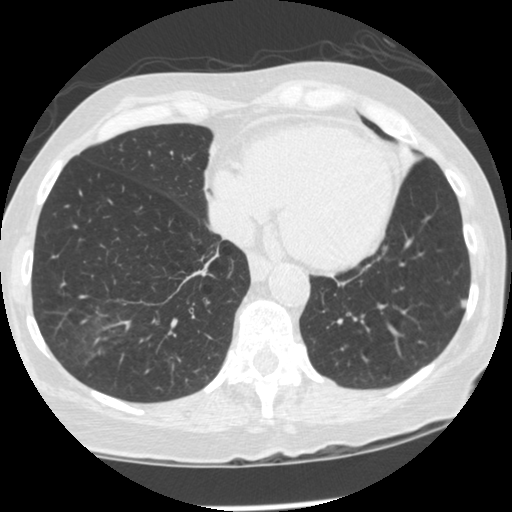
Chest CT, axial plane, 120 kVp, kernel STANDARD. Slice 116/474 from the bottom of the scan; thickness 1.25 mm; image width 320 mm.
Pulmonary nodule at left=459, top=299, right=468, bottom=308 (box = the union of the readers' outlines on this slice), outlined by three of the four readers; longest diameter on this slice 6.7 mm on average over the three outlines (6.4–7.1 mm). The readers' prevailing ratings and who disagreed, for the whole nodule: texture 4/5 by two of three readers; the rest gave 5/5 (solid) (one); margin split among the readers: 3/5 (one), 4/5 (one), 5/5 (circumscribed) (one); sphericity split among the readers: 2/5 (one), 3/5 (ovoid) (one), 4/5 (one); calcification absent, all three readers agreeing; internal structure soft tissue from all three readers; subtlety split among the readers: 3/5 (one), 4/5 (one), 5/5 (one); most readers (two of three) put malignancy likelihood at 2/5, others 3/5 (one). Scale key (1–5): texture non-solid→solid, margin indistinct→circumscribed, sphericity linear→round, subtlety extremely subtle→obvious, malignancy likelihood highly unlikely→highly suspicious of cancer. Box edges are in pixels from the top-left corner of the image.